One axial slice (98 of 280, counting up from the lowest) of a chest CT acquired at 120 kVp with the D kernel; the image is 341 mm wide and the slice is 1.00 mm thick.
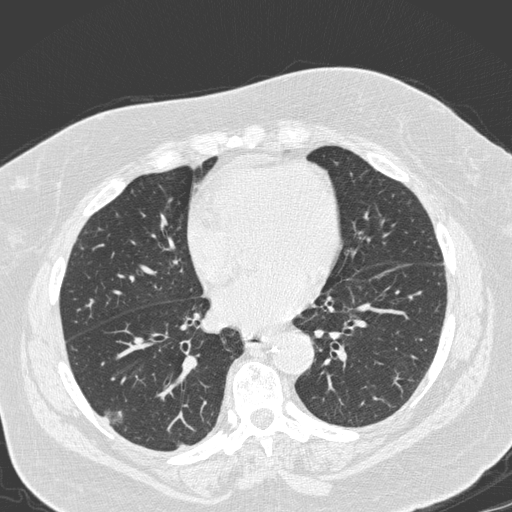
Pulmonary nodule outlined by two of the four readers; box left=103, top=408, right=124, bottom=426 (the union of the readers' outlines on this slice); the two outlines give a longest diameter on this slice between 12.4 and 16.4 mm. Ratings across the readers, for the whole nodule: texture 1/5 (non-solid), both readers agreeing; margin 2/5 from both readers; sphericity from 3/5 (ovoid) to 5/5 (round) across the two readers; calcification absent, both readers agreeing; internal structure soft tissue from both readers; subtlety 1–4/5 (the readers disagree); malignancy likelihood rated between 2 and 3 out of 5 by the two readers. Scale key (1–5): texture non-solid→solid, margin indistinct→circumscribed, sphericity linear→round, subtlety extremely subtle→obvious, malignancy likelihood highly unlikely→highly suspicious of cancer. Box edges are in pixels from the top-left corner of the image.